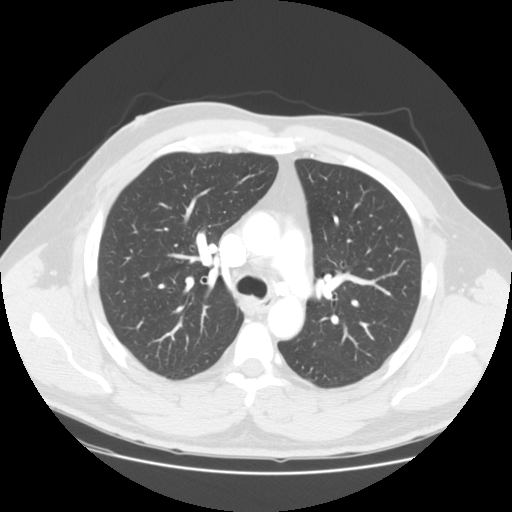
One axial slice (98 of 139, counting up from the lowest) of a chest CT acquired at 120 kVp with the STANDARD kernel; the image is 380 mm wide and the slice is 2.50 mm thick.
The readers outlined no nodule of 3 mm or more on this slice.